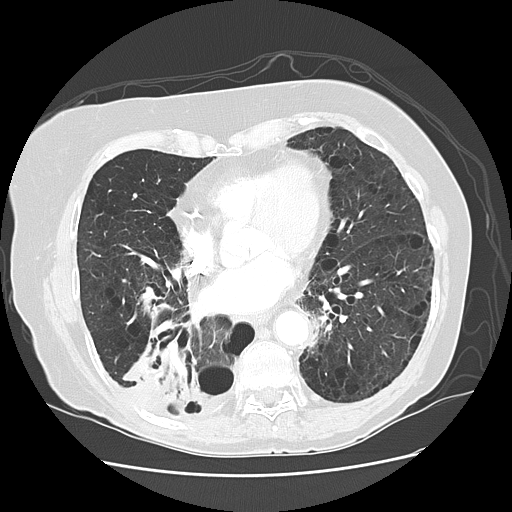
Axial slice 54 of 125 of a chest CT (slice 1 is the lowest), reconstructed with the LUNG kernel at 120 kVp; 2.50 mm slice thickness and 360 mm image width.
Pulmonary nodule, outlined by one of the four readers. Box on this slice left=300, top=312, right=318, bottom=341, that reader's outline on this slice; longest diameter on this slice 21.8 mm. That reader's ratings, for the whole nodule: texture 5/5 (solid); margin 5/5 (circumscribed); sphericity 5/5 (round); calcification absent; internal structure soft tissue; subtlety 3/5; malignancy likelihood 2/5. Scale key (1–5): texture non-solid→solid, margin indistinct→circumscribed, sphericity linear→round, subtlety extremely subtle→obvious, malignancy likelihood highly unlikely→highly suspicious of cancer. Box edges are in pixels from the top-left corner of the image.